Axial chest CT slice 121 of 241 (counted from the lowest slice); tube voltage 120 kVp, convolution kernel BONE; slices 1.25 mm thick, image width 302 mm.
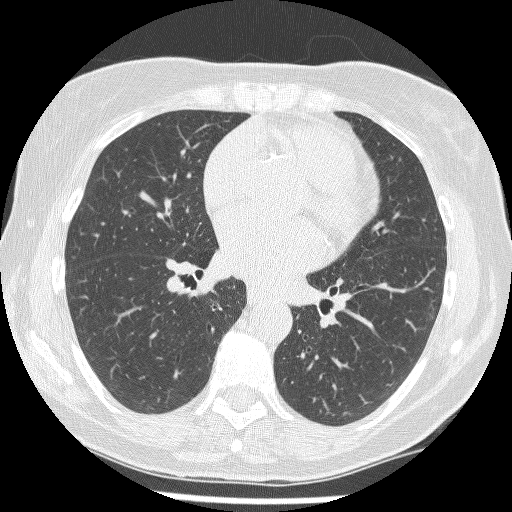
Pulmonary nodule, outlined by three of the four readers. Box on this slice left=422, top=304, right=438, bottom=322, the union of the readers' outlines on this slice; median longest diameter on this slice 10.3 mm (readers' outlines 10.3–11.4 mm). Median ratings and the readers' spread, for the whole nodule: median texture 1/5 (non-solid) (readers ranged 1/5 (non-solid) to 2/5); median margin 2/5 (readers ranged 1/5 (indistinct) to 3/5); sphericity 3/5 (ovoid) at the median of three readers, spread 3/5 (ovoid) to 4/5; calcification absent from all three readers; internal structure soft tissue from all three readers; median subtlety 3/5 (readers ranged 2–4); malignancy likelihood 3/5 at the median of three readers, spread 3–4. Scale key (1–5): texture non-solid→solid, margin indistinct→circumscribed, sphericity linear→round, subtlety extremely subtle→obvious, malignancy likelihood highly unlikely→highly suspicious of cancer. Box edges are in pixels from the top-left corner of the image.